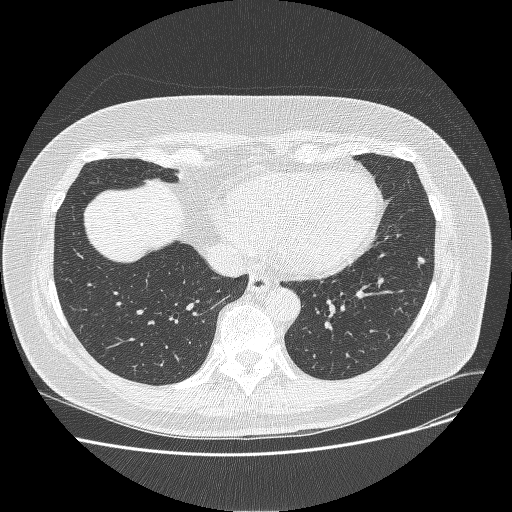
Axial chest CT slice 102 of 270 (counted from the lowest slice); tube voltage 120 kVp, convolution kernel BONE; slices 1.25 mm thick, image width 360 mm.
Pulmonary nodule outlined by all four readers; box left=417, top=256, right=426, bottom=265 (the union of the readers' outlines on this slice); longest diameter on this slice 6.7 mm on average over the four outlines (5.5–7.2 mm). Ratings, by the readers' most common answer with dissent counted, for the whole nodule: texture 5/5 (solid) from all four readers; most readers (three of four) put margin at 4/5, others 3/5 (one); sphericity split among the readers: 3/5 (ovoid) (two), 4/5 (two); calcification absent, all four readers agreeing; internal structure soft tissue, all four readers agreeing; subtlety 3/5 by two of four readers; the rest gave 4/5 (one), 5/5 (one); malignancy likelihood 3/5, all four readers agreeing. Scale key (1–5): texture non-solid→solid, margin indistinct→circumscribed, sphericity linear→round, subtlety extremely subtle→obvious, malignancy likelihood highly unlikely→highly suspicious of cancer. Box edges are in pixels from the top-left corner of the image.